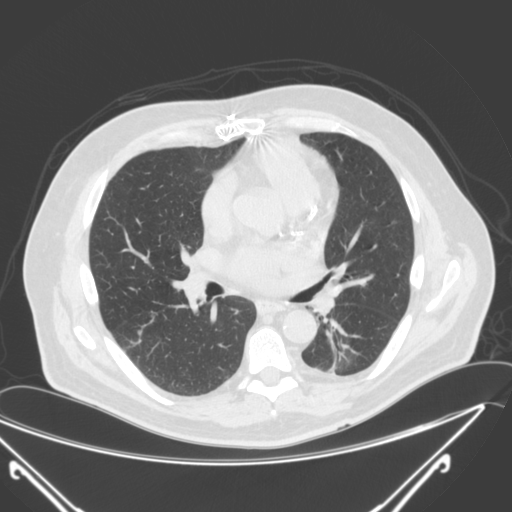
Axial slice 142 of 290 of a chest CT (slice 1 is the lowest), reconstructed with the B kernel at 120 kVp; 2.00 mm slice thickness and 418 mm image width.
Pulmonary nodule at left=136, top=329, right=142, bottom=336 (box = the union of the readers' outlines on this slice), outlined by three of the four readers; longest diameter on this slice 5.5 mm on average over the three outlines (5.2–5.9 mm). The readers' prevailing ratings and who disagreed, for the whole nodule: texture 5/5 (solid), all three readers agreeing; margin 4/5 by two of three readers; the rest gave 5/5 (circumscribed) (one); most readers (two of three) put sphericity at 4/5, others 5/5 (round) (one); calcification absent, all three readers agreeing; internal structure soft tissue, all three readers agreeing; most readers (two of three) put subtlety at 5/5, others 4/5 (one); malignancy likelihood 3/5 by two of three readers; the rest gave 2/5 (one). Scale key (1–5): texture non-solid→solid, margin indistinct→circumscribed, sphericity linear→round, subtlety extremely subtle→obvious, malignancy likelihood highly unlikely→highly suspicious of cancer. Box edges are in pixels from the top-left corner of the image.